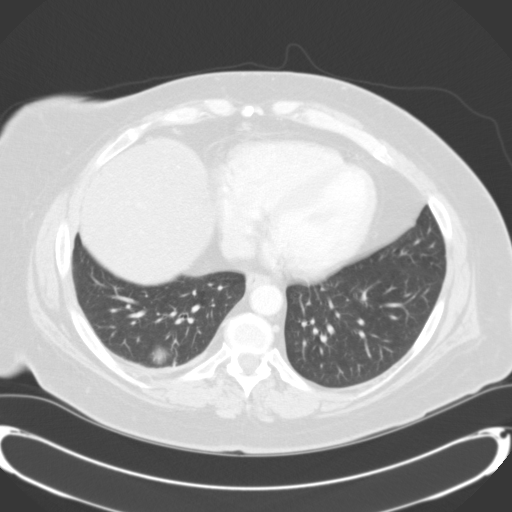
One axial slice (63 of 124, counting up from the lowest) of a chest CT acquired at 120 kVp with the B31f kernel; the image is 391 mm wide and the slice is 3.00 mm thick.
Pulmonary nodule at left=152, top=347, right=168, bottom=364 (box = the union of the readers' outlines on this slice), outlined by three of the four readers; longest diameter on this slice 13.3 mm on average over the three outlines (12.4–13.8 mm). The readers' prevailing ratings and who disagreed, for the whole nodule: most readers (two of three) put texture at 5/5 (solid), others 4/5 (one); margin 5/5 (circumscribed) by two of three readers; the rest gave 4/5 (one); sphericity 4/5, all three readers agreeing; calcification absent, all three readers agreeing; internal structure soft tissue from all three readers; subtlety 5/5, all three readers agreeing; malignancy likelihood 3/5 by two of three readers; the rest gave 5/5 (one). Scale key (1–5): texture non-solid→solid, margin indistinct→circumscribed, sphericity linear→round, subtlety extremely subtle→obvious, malignancy likelihood highly unlikely→highly suspicious of cancer. Box edges are in pixels from the top-left corner of the image.